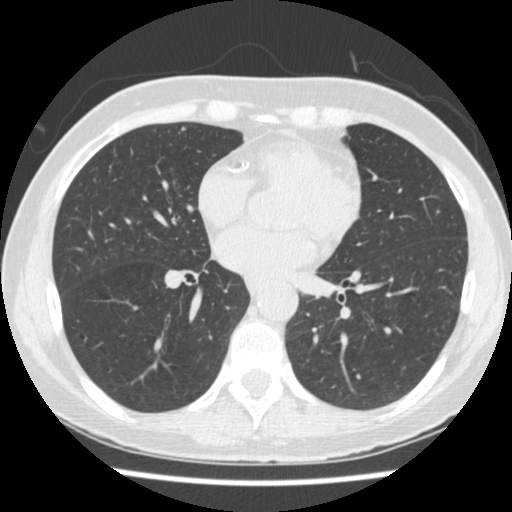
One axial slice (214 of 481, counting up from the lowest) of a chest CT acquired at 120 kVp with the STANDARD kernel; the image is 310 mm wide and the slice is 1.25 mm thick.
Pulmonary nodule outlined by all four readers; box left=180, top=126, right=186, bottom=131 (the union of the readers' outlines on this slice); longest diameter on this slice 2.7 mm on average over the four outlines (0.9–3.7 mm). The readers' prevailing ratings and who disagreed, for the whole nodule: most readers (three of four) put texture at 5/5 (solid), others 4/5 (one); margin split among the readers: 4/5 (two), 5/5 (circumscribed) (two); sphericity 5/5 (round) by two of four readers; the rest gave 3/5 (ovoid) (one), 4/5 (one); calcification absent from all four readers; internal structure soft tissue, all four readers agreeing; subtlety 4/5 by two of four readers; the rest gave 3/5 (one), 5/5 (one); most readers (three of four) put malignancy likelihood at 2/5, others 3/5 (one). Scale key (1–5): texture non-solid→solid, margin indistinct→circumscribed, sphericity linear→round, subtlety extremely subtle→obvious, malignancy likelihood highly unlikely→highly suspicious of cancer. Box edges are in pixels from the top-left corner of the image.